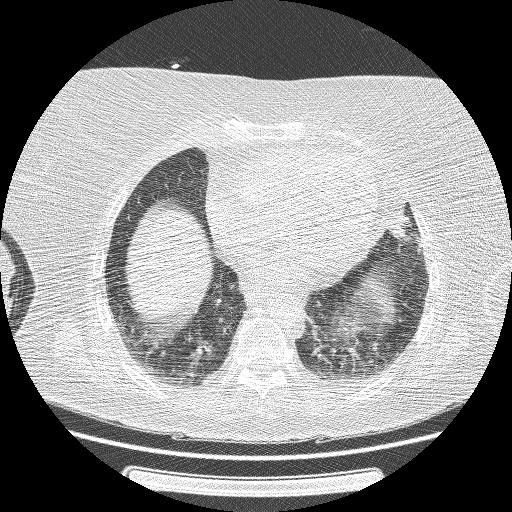
Axial slice 48 of 162 of a chest CT (slice 1 is the lowest), reconstructed with the BONE kernel at 120 kVp; 1.25 mm slice thickness and 360 mm image width.
Pulmonary nodule, outlined by two of the four readers. Box on this slice left=390, top=216, right=410, bottom=238, the union of the readers' outlines on this slice; longest diameter on this slice 16.7 mm on average over the two outlines (15.4–18.0 mm). Ratings, by the readers' most common answer with dissent counted, for the whole nodule: texture 5/5 (solid), both readers agreeing; margin split among the readers: 3/5 (one), 4/5 (one); sphericity split among the readers: 3/5 (ovoid) (one), 4/5 (one); calcification absent, both readers agreeing; internal structure soft tissue from both readers; subtlety split among the readers: 4/5 (one), 5/5 (one); malignancy likelihood 3/5 from both readers. Scale key (1–5): texture non-solid→solid, margin indistinct→circumscribed, sphericity linear→round, subtlety extremely subtle→obvious, malignancy likelihood highly unlikely→highly suspicious of cancer. Box edges are in pixels from the top-left corner of the image.